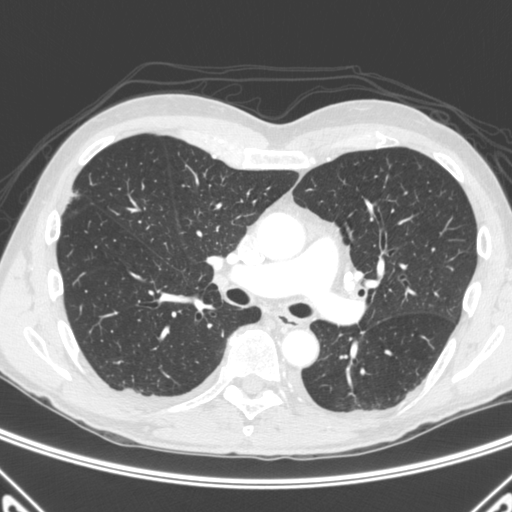
Chest CT, axial plane, 120 kVp, kernel C. Slice 249/445 from the bottom of the scan; thickness 1.50 mm; image width 346 mm.
Pulmonary nodule, outlined by all four readers, two of them on this slice. Box on this slice left=181, top=184, right=185, bottom=187, the union of the readers' outlines on this slice; median longest diameter on this slice 2.3 mm (readers' outlines 2.1–2.4 mm). Median ratings and the readers' spread, for the whole nodule: texture 5/5 (solid), all four readers agreeing; margin 5/5 (circumscribed) from all four readers; sphericity 5/5 (round) at the median of four readers, spread 4/5 to 5/5 (round); calcification: solid calcification (three), central calcification (one); internal structure soft tissue, all four readers agreeing; median subtlety 5/5 (readers ranged 4–5); malignancy likelihood 1/5, all four readers agreeing. Scale key (1–5): texture non-solid→solid, margin indistinct→circumscribed, sphericity linear→round, subtlety extremely subtle→obvious, malignancy likelihood highly unlikely→highly suspicious of cancer. Box edges are in pixels from the top-left corner of the image.